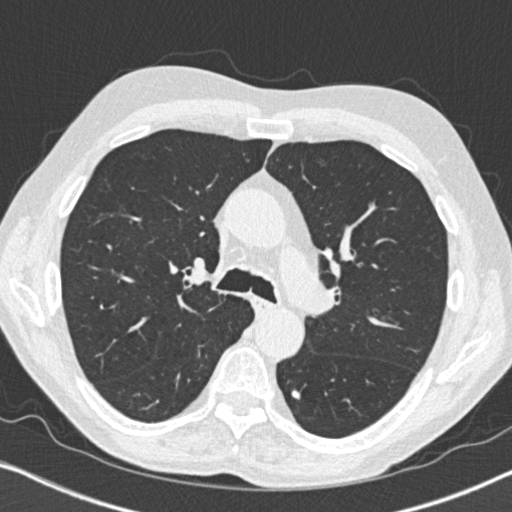
Chest CT, axial plane, 120 kVp, kernel B31f. Slice 509/764 from the bottom of the scan; thickness 1.00 mm; image width 331 mm.
Pulmonary nodule outlined by all four readers; box left=290, top=388, right=302, bottom=401 (the union of the readers' outlines on this slice); median longest diameter on this slice 7.9 mm (readers' outlines 4.3–9.7 mm). Ratings, median across the readers with their spread, for the whole nodule: texture 5/5 (solid) from all four readers; margin 5/5 (circumscribed) from all four readers; sphericity 5/5 (round) at the median of four readers, spread 4/5 to 5/5 (round); calcification solid calcification from all four readers; internal structure soft tissue, all four readers agreeing; subtlety 5/5, all four readers agreeing; malignancy likelihood 1/5 from all four readers. Scale key (1–5): texture non-solid→solid, margin indistinct→circumscribed, sphericity linear→round, subtlety extremely subtle→obvious, malignancy likelihood highly unlikely→highly suspicious of cancer. Box edges are in pixels from the top-left corner of the image.